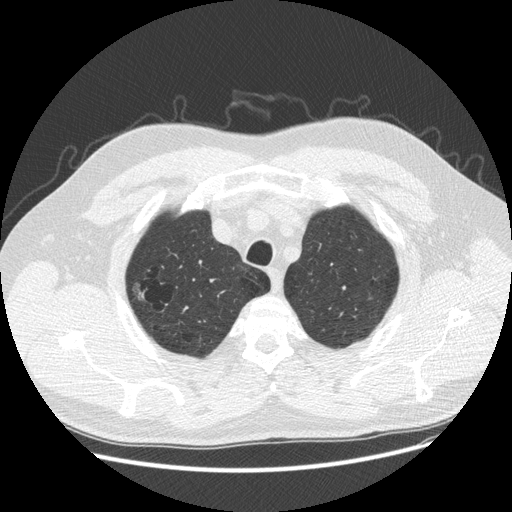
One axial slice (408 of 481, counting up from the lowest) of a chest CT acquired at 120 kVp with the STANDARD kernel; the image is 380 mm wide and the slice is 1.25 mm thick.
Pulmonary nodule, outlined by two of the four readers. Box on this slice left=132, top=282, right=145, bottom=301, the union of the readers' outlines on this slice; longest diameter on this slice 14.8 mm on average over the two outlines (13.9–15.7 mm). The readers' prevailing ratings and who disagreed, for the whole nodule: texture 1/5 (non-solid) from both readers; margin split among the readers: 1/5 (indistinct) (one), 2/5 (one); sphericity split among the readers: 3/5 (ovoid) (one), 5/5 (round) (one); calcification absent from both readers; internal structure soft tissue, both readers agreeing; subtlety split among the readers: 1/5 (one), 2/5 (one); malignancy likelihood split among the readers: 2/5 (one), 4/5 (one). Scale key (1–5): texture non-solid→solid, margin indistinct→circumscribed, sphericity linear→round, subtlety extremely subtle→obvious, malignancy likelihood highly unlikely→highly suspicious of cancer. Box edges are in pixels from the top-left corner of the image.